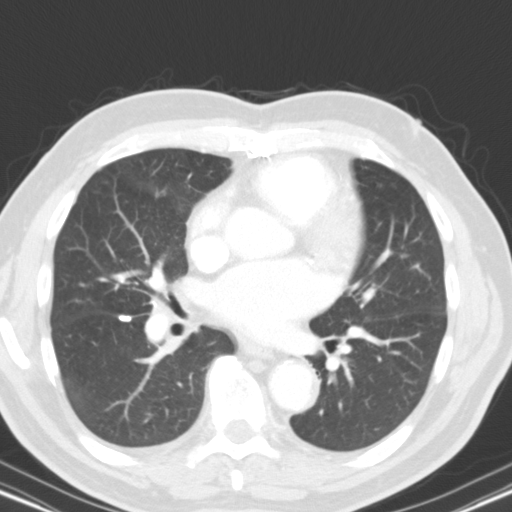
Axial slice 61 of 116 of a chest CT (slice 1 is the lowest), reconstructed with the B31s kernel at 130 kVp; 3.00 mm slice thickness and 342 mm image width.
Pulmonary nodule, outlined by three of the four readers. Box on this slice left=119, top=316, right=131, bottom=323, the union of the readers' outlines on this slice; median longest diameter on this slice 8.1 mm (readers' outlines 7.5–8.4 mm). Ratings, median across the readers with their spread, for the whole nodule: texture 5/5 (solid), all three readers agreeing; margin 5/5 (circumscribed) at the median of three readers, spread 4/5 to 5/5 (circumscribed); median sphericity 3/5 (ovoid) (readers ranged 2/5 to 3/5 (ovoid)); calcification solid calcification, all three readers agreeing; internal structure soft tissue from all three readers; median subtlety 4/5 (readers ranged 4–5); malignancy likelihood 1/5, all three readers agreeing. Scale key (1–5): texture non-solid→solid, margin indistinct→circumscribed, sphericity linear→round, subtlety extremely subtle→obvious, malignancy likelihood highly unlikely→highly suspicious of cancer. Box edges are in pixels from the top-left corner of the image.